Axial slice 74 of 103 of a chest CT (slice 1 is the lowest), reconstructed with the FC01 kernel at 135 kVp; 3.00 mm slice thickness and 378 mm image width.
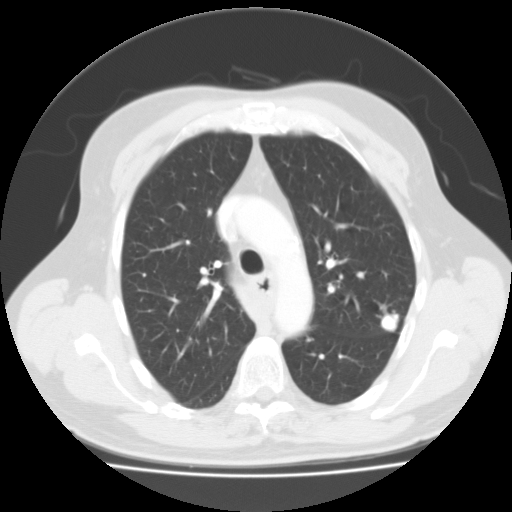
Pulmonary nodule, outlined by three of the four readers. Box on this slice left=380, top=309, right=400, bottom=333, the union of the readers' outlines on this slice; median longest diameter on this slice 18.0 mm (readers' outlines 16.0–18.5 mm). Ratings, median across the readers with their spread, for the whole nodule: texture 5/5 (solid) from all three readers; median margin 4/5 (readers ranged 2/5 to 5/5 (circumscribed)); sphericity 5/5 (round) at the median of three readers, spread 4/5 to 5/5 (round); calcification split among the readers: central calcification (one), solid calcification (one), absent (one); internal structure soft tissue, all three readers agreeing; subtlety 5/5, all three readers agreeing; malignancy likelihood 1/5 at the median of three readers, spread 1–5. Scale key (1–5): texture non-solid→solid, margin indistinct→circumscribed, sphericity linear→round, subtlety extremely subtle→obvious, malignancy likelihood highly unlikely→highly suspicious of cancer. Box edges are in pixels from the top-left corner of the image.